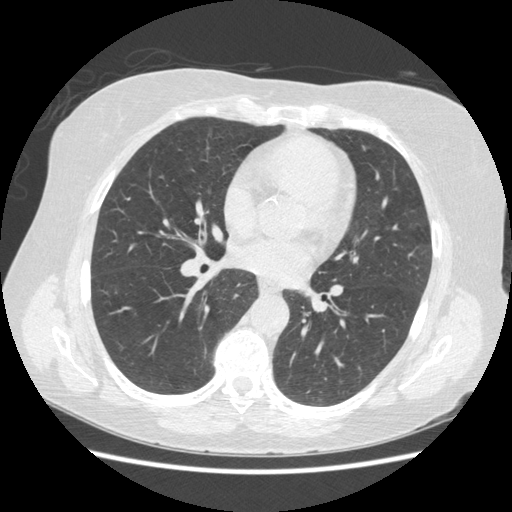
Axial chest CT slice 233 of 487 (counted from the lowest slice); 1.25 mm thick, image width 360 mm. No nodule 3 mm or larger was outlined here by any reader.
Scan settings: 120 kVp, STANDARD reconstruction kernel.